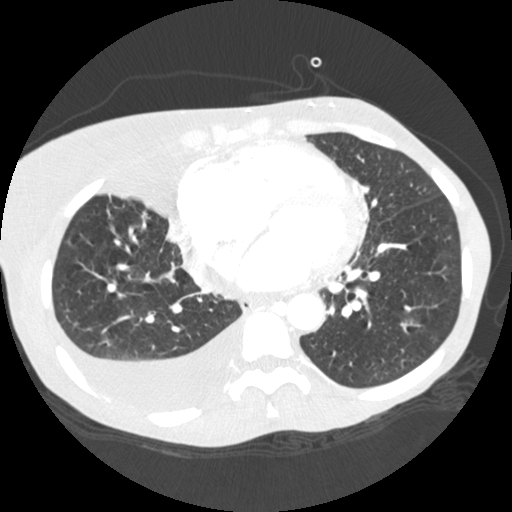
Chest CT, axial plane, 120 kVp, kernel STANDARD. Slice 96/238 from the bottom of the scan; thickness 1.25 mm; image width 320 mm.
Pulmonary nodule, outlined by two of the four readers. Box on this slice left=142, top=212, right=150, bottom=219, the union of the readers' outlines on this slice; median longest diameter on this slice 4.9 mm (readers' outlines 4.2–5.6 mm). Ratings, median across the readers with their spread, for the whole nodule: median texture 4.5/5 (readers ranged 4/5 to 5/5 (solid)); median margin 3.5/5 (readers ranged 3/5 to 4/5); sphericity 4/5, both readers agreeing; calcification absent from both readers; internal structure soft tissue from both readers; subtlety 3.5/5 at the median of two readers, spread 2–5; malignancy likelihood 3/5, both readers agreeing. Scale key (1–5): texture non-solid→solid, margin indistinct→circumscribed, sphericity linear→round, subtlety extremely subtle→obvious, malignancy likelihood highly unlikely→highly suspicious of cancer. Box edges are in pixels from the top-left corner of the image.